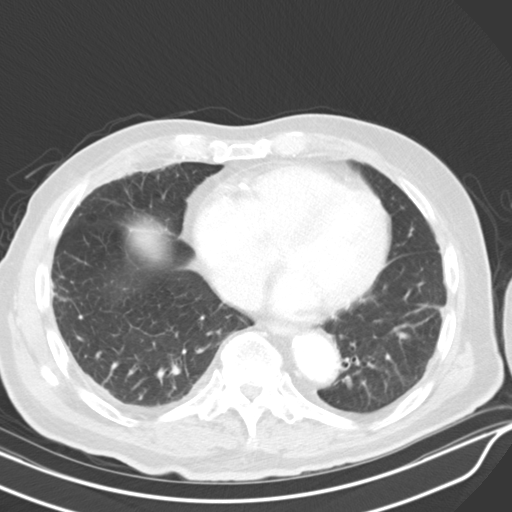
Axial slice 214 of 319 of a chest CT (slice 1 is the lowest), reconstructed with the B30s kernel at 130 kVp; 4.00 mm slice thickness and 373 mm image width.
Pulmonary nodule at left=343, top=376, right=353, bottom=389 (box = the union of the readers' outlines on this slice), outlined by all four readers; longest diameter on this slice 7.9 mm on average over the four outlines (5.9–9.0 mm). Ratings, by the readers' most common answer with dissent counted, for the whole nodule: texture split among the readers: 1/5 (non-solid) (one), 3/5 (part-solid) (one), 4/5 (one), 5/5 (solid) (one); margin split among the readers: 1/5 (indistinct) (one), 2/5 (one), 3/5 (one), 4/5 (one); sphericity split among the readers: 2/5 (two), 3/5 (ovoid) (two); calcification absent from all four readers; internal structure soft tissue from all four readers; subtlety 2/5 by two of four readers; the rest gave 1/5 (one), 5/5 (one); most readers (three of four) put malignancy likelihood at 3/5, others 2/5 (one). Scale key (1–5): texture non-solid→solid, margin indistinct→circumscribed, sphericity linear→round, subtlety extremely subtle→obvious, malignancy likelihood highly unlikely→highly suspicious of cancer. Box edges are in pixels from the top-left corner of the image.